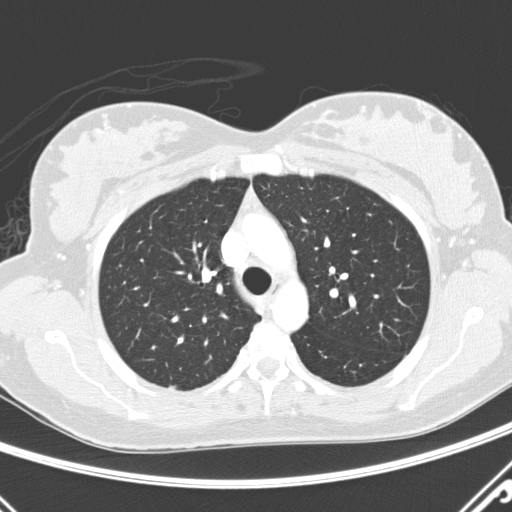
This is axial slice 209 of 290 (slice 1 is the lowest) of a chest CT; the image is 332 mm wide and the slice is 2.00 mm thick. Pulmonary nodule outlined by one of the four readers; box left=168, top=384, right=179, bottom=390 (that reader's outline on this slice); longest diameter on this slice 7.6 mm. Ratings by that reader, for the whole nodule: texture 4/5; margin 4/5; sphericity 4/5; calcification absent; internal structure soft tissue; subtlety 5/5; malignancy likelihood 3/5. Scale key (1–5): texture non-solid→solid, margin indistinct→circumscribed, sphericity linear→round, subtlety extremely subtle→obvious, malignancy likelihood highly unlikely→highly suspicious of cancer. Box edges are in pixels from the top-left corner of the image.
Acquired at 120 kVp and reconstructed with the D kernel.